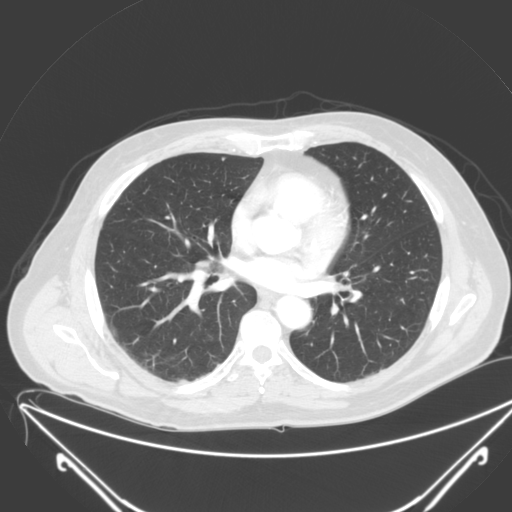
Chest CT, axial plane, 120 kVp, kernel B. Slice 116/250 from the bottom of the scan; thickness 2.00 mm; image width 427 mm.
Pulmonary nodule, outlined by one of the four readers. Box on this slice left=220, top=157, right=225, bottom=161, that reader's outline on this slice; longest diameter on this slice 5.3 mm. That reader's ratings, for the whole nodule: texture 5/5 (solid); margin 5/5 (circumscribed); sphericity 4/5; calcification absent; internal structure soft tissue; subtlety 3/5; malignancy likelihood 2/5. Scale key (1–5): texture non-solid→solid, margin indistinct→circumscribed, sphericity linear→round, subtlety extremely subtle→obvious, malignancy likelihood highly unlikely→highly suspicious of cancer. Box edges are in pixels from the top-left corner of the image.